Axial chest CT slice 209 of 461 (counted from the lowest slice); tube voltage 120 kVp, convolution kernel STANDARD; slices 1.25 mm thick, image width 330 mm.
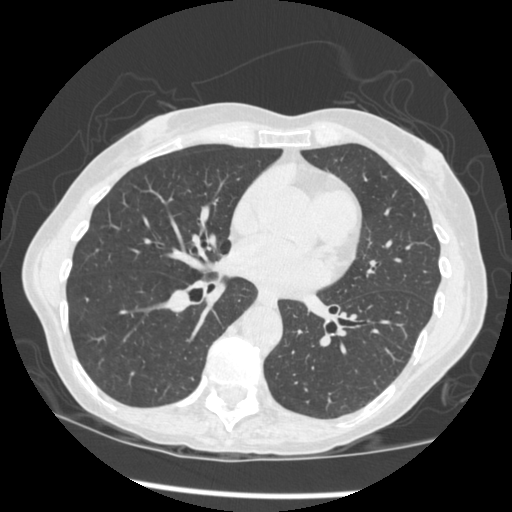
None of the four readers outlined a nodule of 3 mm or more on this slice.